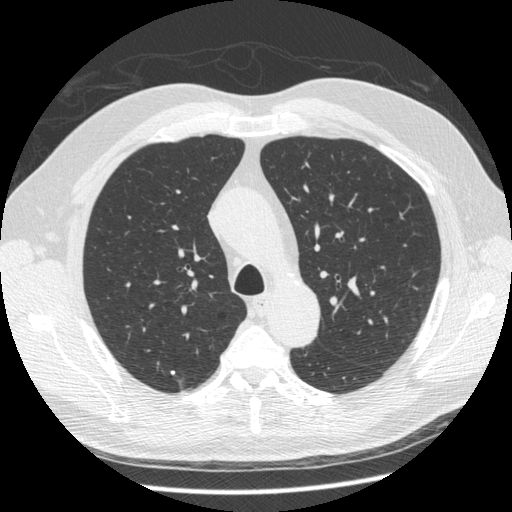
Chest CT, axial plane, 120 kVp, kernel STANDARD. Slice 374/519 from the bottom of the scan; thickness 1.25 mm; image width 360 mm.
Pulmonary nodule, outlined by one of the four readers. Box on this slice left=171, top=371, right=175, bottom=375, that reader's outline on this slice; longest diameter on this slice 3.5 mm. Ratings by that reader, for the whole nodule: texture 5/5 (solid); margin 5/5 (circumscribed); sphericity 5/5 (round); calcification solid calcification; internal structure soft tissue; subtlety 4/5; malignancy likelihood 1/5. Scale key (1–5): texture non-solid→solid, margin indistinct→circumscribed, sphericity linear→round, subtlety extremely subtle→obvious, malignancy likelihood highly unlikely→highly suspicious of cancer. Box edges are in pixels from the top-left corner of the image.